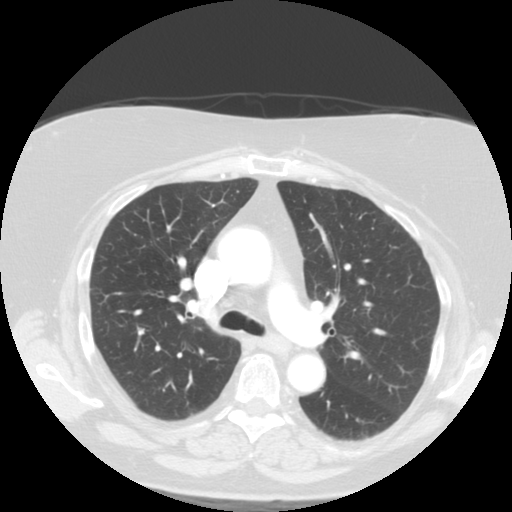
Chest CT, axial plane, 120 kVp, kernel STANDARD. Slice 73/121 from the bottom of the scan; thickness 2.50 mm; image width 340 mm.
No nodule 3 mm or larger was outlined here by any reader.